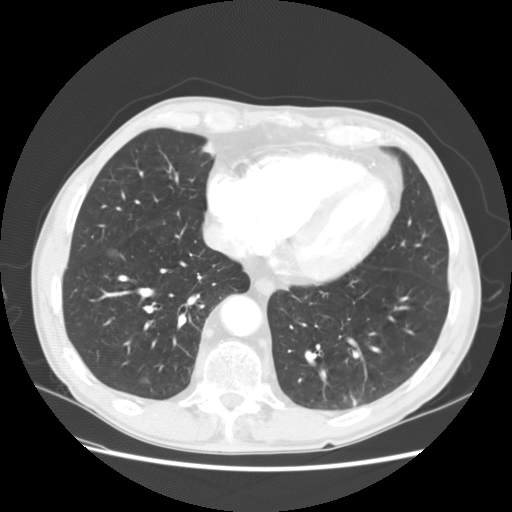
Slice 55/147 of a chest CT, counting up from the lowest; image width 360 mm, slice thickness 2.50 mm. Pulmonary nodule at left=142, top=378, right=148, bottom=383 (box = that reader's outline on this slice), outlined by one of the four readers; longest diameter on this slice 5.1 mm. That reader's ratings, for the whole nodule: texture 1/5 (non-solid); margin 2/5; sphericity 5/5 (round); calcification absent; internal structure soft tissue; subtlety 1/5; malignancy likelihood 2/5. Scale key (1–5): texture non-solid→solid, margin indistinct→circumscribed, sphericity linear→round, subtlety extremely subtle→obvious, malignancy likelihood highly unlikely→highly suspicious of cancer. Box edges are in pixels from the top-left corner of the image.
Acquired at 120 kVp and reconstructed with the STANDARD kernel.